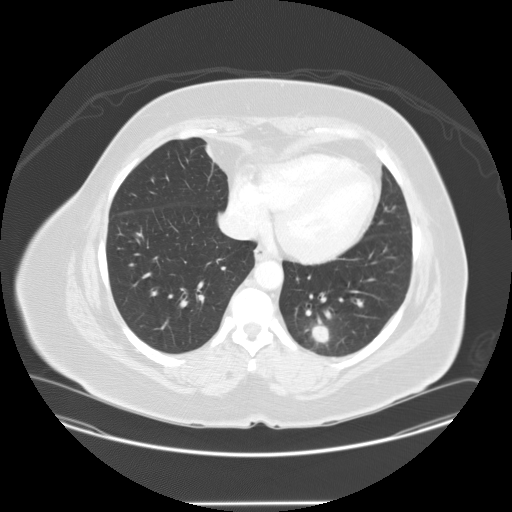
Chest CT, axial plane, 120 kVp, kernel STANDARD. Slice 22/95 from the bottom of the scan; thickness 2.50 mm; image width 440 mm.
Pulmonary nodule at left=312, top=325, right=328, bottom=344 (box = the union of the readers' outlines on this slice), outlined by all four readers; longest diameter on this slice 17.1–18.9 mm across the four outlines. Ratings across the readers, for the whole nodule: texture from 4/5 to 5/5 (solid) across the four readers; margin from 3/5 to 5/5 (circumscribed) across the four readers; sphericity from 3/5 (ovoid) to 5/5 (round) across the four readers; calcification absent, all four readers agreeing; internal structure soft tissue, all four readers agreeing; subtlety 3–5/5 (the readers disagree); malignancy likelihood rated between 2 and 4 out of 5 by the four readers. Scale key (1–5): texture non-solid→solid, margin indistinct→circumscribed, sphericity linear→round, subtlety extremely subtle→obvious, malignancy likelihood highly unlikely→highly suspicious of cancer. Box edges are in pixels from the top-left corner of the image.